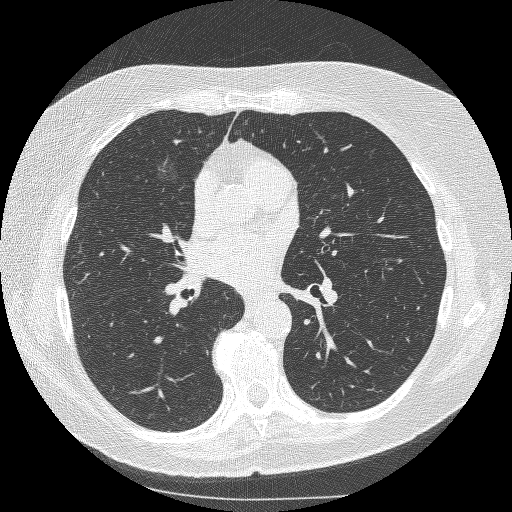
This is axial slice 150 of 253 (slice 1 is the lowest) of a chest CT; the image is 320 mm wide and the slice is 1.25 mm thick. Pulmonary nodule at left=152, top=151, right=184, bottom=186 (box = the union of the readers' outlines on this slice), outlined by two of the four readers; median longest diameter on this slice 18.3 mm (readers' outlines 14.3–22.3 mm). Ratings, median across the readers with their spread, for the whole nodule: texture 1/5 (non-solid), both readers agreeing; margin 1/5 (indistinct), both readers agreeing; sphericity 3.5/5 at the median of two readers, spread 3/5 (ovoid) to 4/5; calcification absent, both readers agreeing; internal structure soft tissue, both readers agreeing; subtlety 2/5 at the median of two readers, spread 1–3; median malignancy likelihood 3.5/5 (readers ranged 3–4). Scale key (1–5): texture non-solid→solid, margin indistinct→circumscribed, sphericity linear→round, subtlety extremely subtle→obvious, malignancy likelihood highly unlikely→highly suspicious of cancer. Box edges are in pixels from the top-left corner of the image.
Acquired at 120 kVp and reconstructed with the BONE kernel.